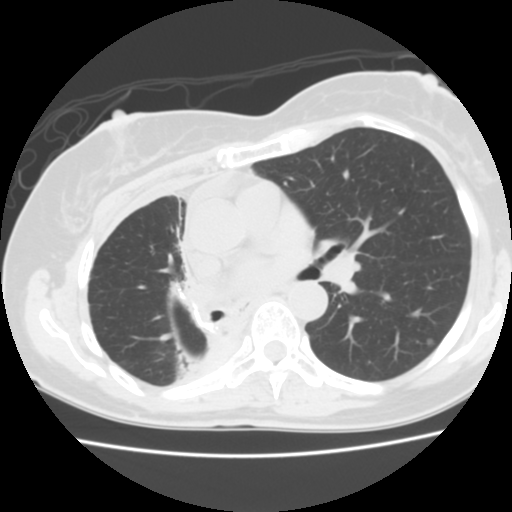
Axial slice 91 of 141 of a chest CT (slice 1 is the lowest), reconstructed with the STANDARD kernel at 120 kVp; 2.50 mm slice thickness and 300 mm image width.
Pulmonary nodule, outlined by one of the four readers. Box on this slice left=427, top=339, right=434, bottom=345, that reader's outline on this slice; longest diameter on this slice 4.7 mm. Ratings by that reader, for the whole nodule: texture 1/5 (non-solid); margin 2/5; sphericity 5/5 (round); calcification absent; internal structure soft tissue; subtlety 3/5; malignancy likelihood 3/5. Scale key (1–5): texture non-solid→solid, margin indistinct→circumscribed, sphericity linear→round, subtlety extremely subtle→obvious, malignancy likelihood highly unlikely→highly suspicious of cancer. Box edges are in pixels from the top-left corner of the image.